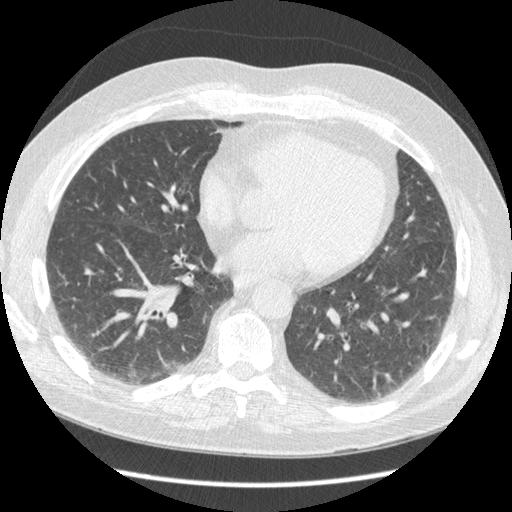
One axial slice (162 of 429, counting up from the lowest) of a chest CT acquired at 120 kVp with the STANDARD kernel; the image is 360 mm wide and the slice is 1.25 mm thick.
Pulmonary nodule at left=384, top=372, right=396, bottom=384 (box = the union of the readers' outlines on this slice), outlined by all four readers, three of them on this slice; median longest diameter on this slice 6.6 mm (readers' outlines 5.0–11.4 mm). Ratings, median across the readers with their spread, for the whole nodule: texture 5/5 (solid) from all four readers; margin 4/5 at the median of four readers, spread 3/5 to 5/5 (circumscribed); sphericity 4/5 at the median of four readers, spread 3/5 (ovoid) to 5/5 (round); calcification absent from all four readers; internal structure soft tissue from all four readers; subtlety 3.5/5 at the median of four readers, spread 3–5; malignancy likelihood 3/5 at the median of four readers, spread 2–4. Scale key (1–5): texture non-solid→solid, margin indistinct→circumscribed, sphericity linear→round, subtlety extremely subtle→obvious, malignancy likelihood highly unlikely→highly suspicious of cancer. Box edges are in pixels from the top-left corner of the image.